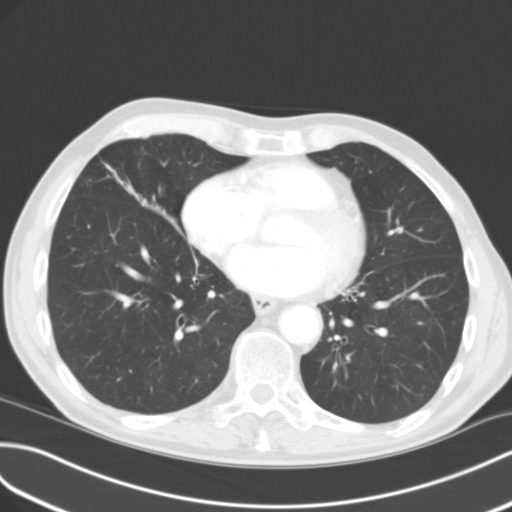
One axial slice (46 of 114, counting up from the lowest) of a chest CT acquired at 120 kVp with the B31f kernel; the image is 353 mm wide and the slice is 3.00 mm thick.
No nodule of 3 mm or larger was outlined by any of the four readers on this slice.